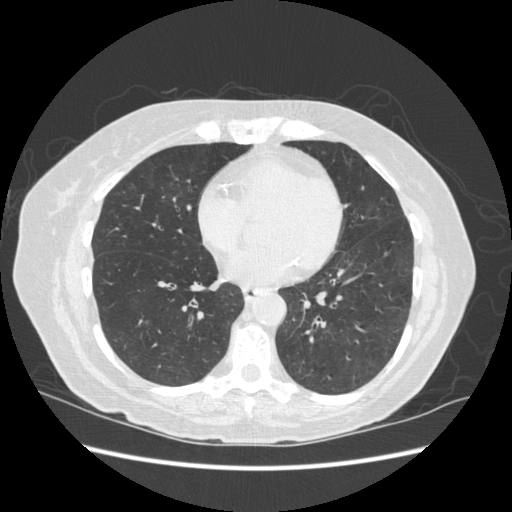
Axial chest CT slice 214 of 513 (counted from the lowest slice); tube voltage 120 kVp, convolution kernel STANDARD; slices 1.25 mm thick, image width 360 mm.
Pulmonary nodule outlined by three of the four readers, one of them on this slice; box left=174, top=177, right=178, bottom=180 (the one reader's outline on this slice); longest diameter on this slice 3.5 mm. Ratings, by the readers' most common answer with dissent counted, for the whole nodule: texture 5/5 (solid) by two of three readers; the rest gave 4/5 (one); margin split among the readers: 3/5 (one), 4/5 (one), 5/5 (circumscribed) (one); sphericity 3/5 (ovoid) from all three readers; calcification absent, all three readers agreeing; internal structure soft tissue, all three readers agreeing; subtlety 4/5 from all three readers; malignancy likelihood split among the readers: 1/5 (one), 3/5 (one), 4/5 (one). Scale key (1–5): texture non-solid→solid, margin indistinct→circumscribed, sphericity linear→round, subtlety extremely subtle→obvious, malignancy likelihood highly unlikely→highly suspicious of cancer. Box edges are in pixels from the top-left corner of the image.